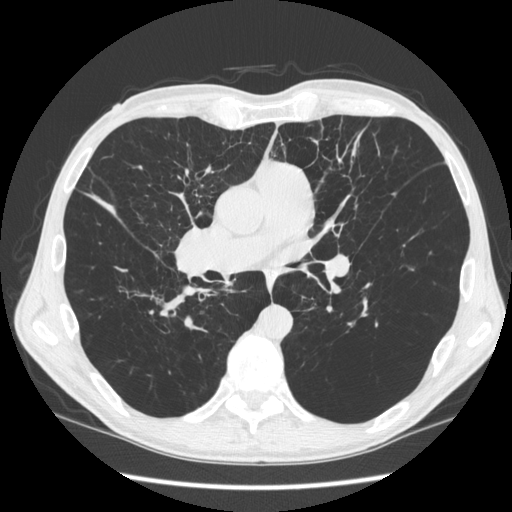
Axial slice 313 of 583 of a chest CT (slice 1 is the lowest), reconstructed with the STANDARD kernel at 120 kVp; 1.25 mm slice thickness and 360 mm image width.
Pulmonary nodule outlined by two of the four readers, one of them on this slice; box left=361, top=298, right=367, bottom=316 (the one reader's outline on this slice); longest diameter on this slice 13.1 mm. Median ratings and the readers' spread, for the whole nodule: texture 5/5 (solid) from both readers; median margin 2.5/5 (readers ranged 1/5 (indistinct) to 4/5); sphericity 1.5/5 at the median of two readers, spread 1/5 (linear) to 2/5; calcification absent, both readers agreeing; internal structure soft tissue, both readers agreeing; subtlety 5/5, both readers agreeing; median malignancy likelihood 2.5/5 (readers ranged 2–3). Scale key (1–5): texture non-solid→solid, margin indistinct→circumscribed, sphericity linear→round, subtlety extremely subtle→obvious, malignancy likelihood highly unlikely→highly suspicious of cancer. Box edges are in pixels from the top-left corner of the image.